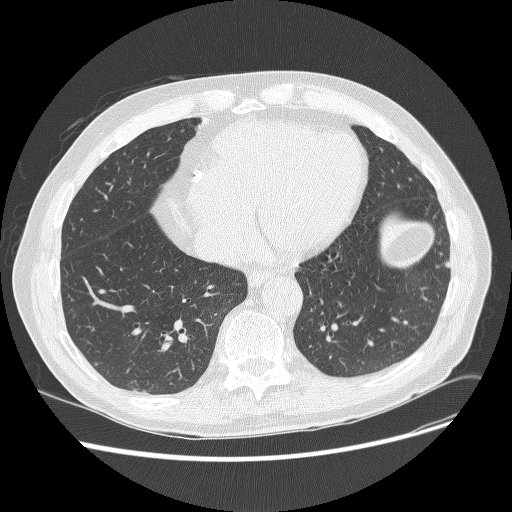
Axial chest CT slice 100 of 268 (counted from the lowest slice); 1.25 mm thick, image width 380 mm. Pulmonary nodule at left=444, top=260, right=451, bottom=268 (box = the union of the readers' outlines on this slice), outlined by three of the four readers; median longest diameter on this slice 5.0 mm (readers' outlines 5.0–7.0 mm). Ratings, median across the readers with their spread, for the whole nodule: median texture 5/5 (solid) (readers ranged 4/5 to 5/5 (solid)); margin 5/5 (circumscribed) at the median of three readers, spread 2/5 to 5/5 (circumscribed); median sphericity 5/5 (round) (readers ranged 3/5 (ovoid) to 5/5 (round)); calcification absent, all three readers agreeing; internal structure soft tissue, all three readers agreeing; subtlety 4/5 at the median of three readers, spread 3–4; median malignancy likelihood 3/5 (readers ranged 2–3). Scale key (1–5): texture non-solid→solid, margin indistinct→circumscribed, sphericity linear→round, subtlety extremely subtle→obvious, malignancy likelihood highly unlikely→highly suspicious of cancer. Box edges are in pixels from the top-left corner of the image.
Acquired at 120 kVp and reconstructed with the BONE kernel.